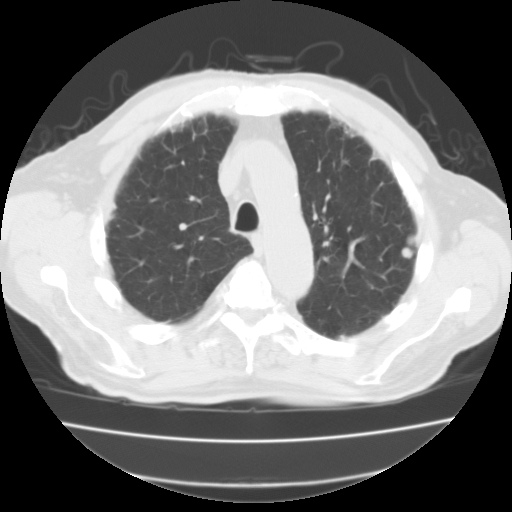
Chest CT, axial plane, 135 kVp, kernel FC01. Slice 75/111 from the bottom of the scan; thickness 3.00 mm; image width 366 mm.
Pulmonary nodule, outlined by all four readers. Box on this slice left=400, top=233, right=416, bottom=259, the union of the readers' outlines on this slice; median longest diameter on this slice 18.6 mm (readers' outlines 17.6–19.2 mm). Ratings, median across the readers with their spread, for the whole nodule: texture 5/5 (solid) from all four readers; margin 5/5 (circumscribed) from all four readers; median sphericity 3/5 (ovoid) (readers ranged 3/5 (ovoid) to 5/5 (round)); calcification absent, all four readers agreeing; internal structure soft tissue from all four readers; subtlety 5/5 from all four readers; median malignancy likelihood 3.5/5 (readers ranged 2–5). Scale key (1–5): texture non-solid→solid, margin indistinct→circumscribed, sphericity linear→round, subtlety extremely subtle→obvious, malignancy likelihood highly unlikely→highly suspicious of cancer. Box edges are in pixels from the top-left corner of the image.